Axial slice 98 of 126 of a chest CT (slice 1 is the lowest), reconstructed with the FC01 kernel at 135 kVp; 3.00 mm slice thickness and 381 mm image width.
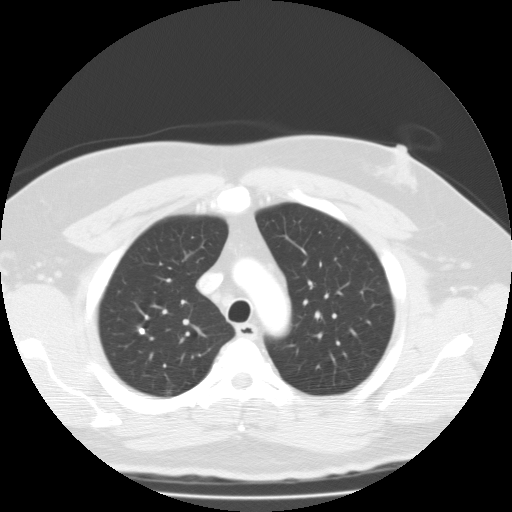
Two pulmonary nodules on this slice, listed from the image's left to its right. (1) Pulmonary nodule at left=138, top=327, right=144, bottom=334 (box = that reader's outline on this slice), outlined by one of the four readers; longest diameter on this slice 6.9 mm. Ratings by that reader, for the whole nodule: texture 5/5 (solid); margin 5/5 (circumscribed); sphericity 4/5; calcification central calcification; internal structure soft tissue; subtlety 5/5; malignancy likelihood 1/5. (2) Pulmonary nodule outlined by two of the four readers, one of them on this slice; box left=165, top=391, right=170, bottom=395 (the one reader's outline on this slice); longest diameter on this slice 4.3 mm. Ratings, median across the readers with their spread, for the whole nodule: median texture 3/5 (part-solid) (readers ranged 1/5 (non-solid) to 5/5 (solid)); margin 3/5 at the median of two readers, spread 2/5 to 4/5; sphericity 4/5 from both readers; calcification absent from both readers; internal structure soft tissue, both readers agreeing; subtlety 2/5 at the median of two readers, spread 1–3; median malignancy likelihood 2/5 (readers ranged 1–3). Scale key (1–5): texture non-solid→solid, margin indistinct→circumscribed, sphericity linear→round, subtlety extremely subtle→obvious, malignancy likelihood highly unlikely→highly suspicious of cancer. Box edges are in pixels from the top-left corner of the image.